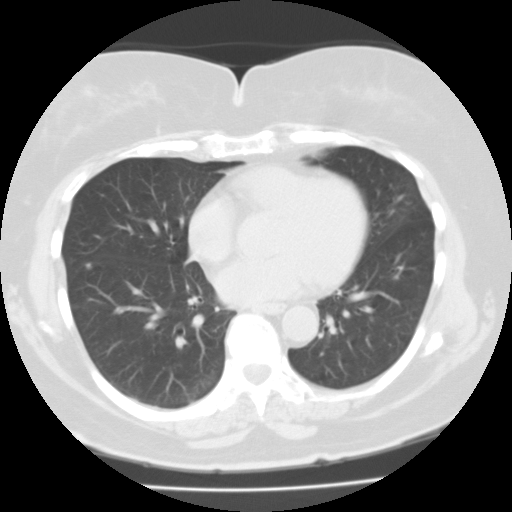
One axial slice (56 of 112, counting up from the lowest) of a chest CT acquired at 135 kVp with the FC01 kernel; the image is 333 mm wide and the slice is 3.00 mm thick.
Pulmonary nodule outlined by two of the four readers; box left=86, top=263, right=91, bottom=269 (the union of the readers' outlines on this slice); the two outlines give a longest diameter on this slice of 4.4 mm. Ratings across the readers, for the whole nodule: texture from 4/5 to 5/5 (solid) across the two readers; margin from 3/5 to 4/5 across the two readers; sphericity 5/5 (round) from both readers; calcification absent, both readers agreeing; internal structure soft tissue, both readers agreeing; subtlety from 4/5 to 5/5 across the two readers; malignancy likelihood 2–3/5 (the readers disagree). Scale key (1–5): texture non-solid→solid, margin indistinct→circumscribed, sphericity linear→round, subtlety extremely subtle→obvious, malignancy likelihood highly unlikely→highly suspicious of cancer. Box edges are in pixels from the top-left corner of the image.